One axial slice (58 of 127, counting up from the lowest) of a chest CT acquired at 135 kVp with the FC01 kernel; the image is 384 mm wide and the slice is 3.00 mm thick.
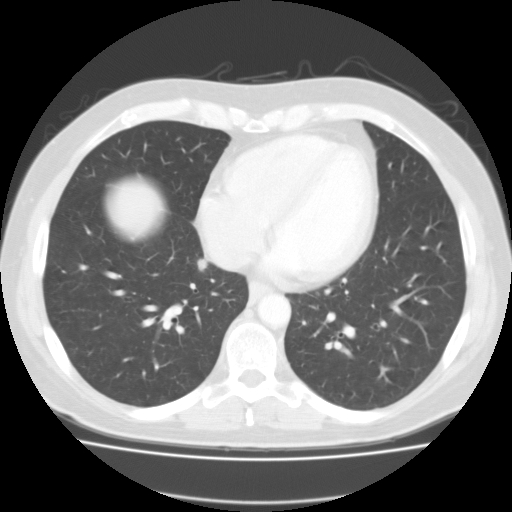
Pulmonary nodule at left=197, top=258, right=209, bottom=273 (box = the union of the readers' outlines on this slice), outlined by three of the four readers; the three outlines give a longest diameter on this slice between 9.3 and 11.9 mm. Ratings across the readers, for the whole nodule: texture from 4/5 to 5/5 (solid) across the three readers; margin from 1/5 (indistinct) to 3/5 across the three readers; sphericity 4/5, all three readers agreeing; calcification absent from all three readers; internal structure soft tissue, all three readers agreeing; subtlety rated between 3 and 4 out of 5 by the three readers; malignancy likelihood from 3/5 to 4/5 across the three readers. Scale key (1–5): texture non-solid→solid, margin indistinct→circumscribed, sphericity linear→round, subtlety extremely subtle→obvious, malignancy likelihood highly unlikely→highly suspicious of cancer. Box edges are in pixels from the top-left corner of the image.